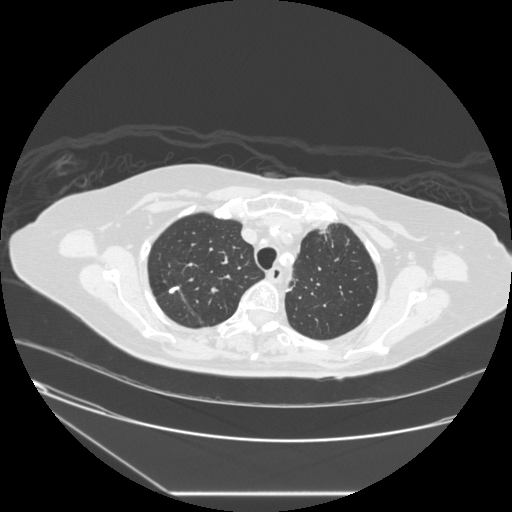
Axial slice 200 of 241 of a chest CT (slice 1 is the lowest), reconstructed with the STANDARD kernel at 120 kVp; 1.25 mm slice thickness and 396 mm image width.
Pulmonary nodule outlined by two of the four readers; box left=168, top=286, right=180, bottom=294 (the union of the readers' outlines on this slice); median longest diameter on this slice 9.2 mm (readers' outlines 8.3–10.1 mm). Median ratings and the readers' spread, for the whole nodule: texture 5/5 (solid) from both readers; margin 5/5 (circumscribed) from both readers; sphericity 2.5/5 at the median of two readers, spread 2/5 to 3/5 (ovoid); calcification split among the readers: absent (one), solid calcification (one); internal structure soft tissue from both readers; subtlety 4/5 at the median of two readers, spread 3–5; malignancy likelihood 1.5/5 at the median of two readers, spread 1–2. Scale key (1–5): texture non-solid→solid, margin indistinct→circumscribed, sphericity linear→round, subtlety extremely subtle→obvious, malignancy likelihood highly unlikely→highly suspicious of cancer. Box edges are in pixels from the top-left corner of the image.